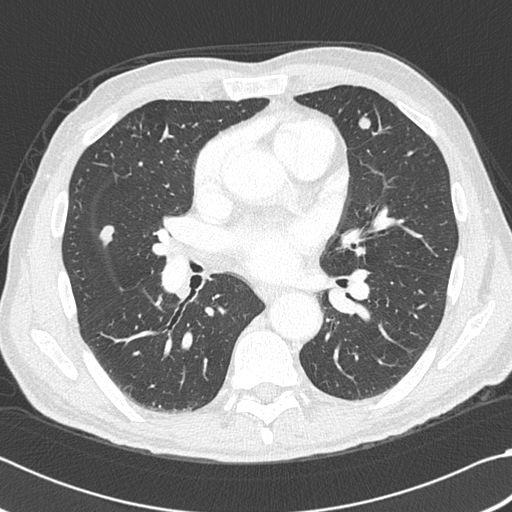
Axial slice 213 of 383 of a chest CT (slice 1 is the lowest), reconstructed with the B45f kernel at 120 kVp; 1.00 mm slice thickness and 340 mm image width.
Two pulmonary nodules on this slice, listed from the image's left to its right. (1) Pulmonary nodule, outlined by all four readers. Box on this slice left=98, top=225, right=115, bottom=248, the union of the readers' outlines on this slice; longest diameter on this slice 15.2 mm on average over the four outlines (14.0–16.2 mm). The readers' prevailing ratings and who disagreed, for the whole nodule: texture 5/5 (solid) from all four readers; most readers (three of four) put margin at 5/5 (circumscribed), others 4/5 (one); most readers (three of four) put sphericity at 3/5 (ovoid), others 5/5 (round) (one); calcification absent by three of four readers, solid calcification (one); internal structure soft tissue from all four readers; most readers (three of four) put subtlety at 5/5, others 4/5 (one); malignancy likelihood 3/5 by two of four readers; the rest gave 1/5 (one), 5/5 (one). (2) Pulmonary nodule at left=358, top=116, right=372, bottom=130 (box = the union of the readers' outlines on this slice), outlined by all four readers; median longest diameter on this slice 9.5 mm (readers' outlines 9.2–10.4 mm). Median ratings and the readers' spread, for the whole nodule: texture 5/5 (solid), all four readers agreeing; margin 5/5 (circumscribed) at the median of four readers, spread 4/5 to 5/5 (circumscribed); sphericity 4.5/5 at the median of four readers, spread 3/5 (ovoid) to 5/5 (round); calcification absent, all four readers agreeing; internal structure soft tissue, all four readers agreeing; subtlety 5/5 at the median of four readers, spread 4–5; median malignancy likelihood 2.5/5 (readers ranged 2–5). Scale key (1–5): texture non-solid→solid, margin indistinct→circumscribed, sphericity linear→round, subtlety extremely subtle→obvious, malignancy likelihood highly unlikely→highly suspicious of cancer. Box edges are in pixels from the top-left corner of the image.